Axial chest CT slice 131 of 315 (counted from the lowest slice); tube voltage 120 kVp, convolution kernel B; slices 2.00 mm thick, image width 425 mm.
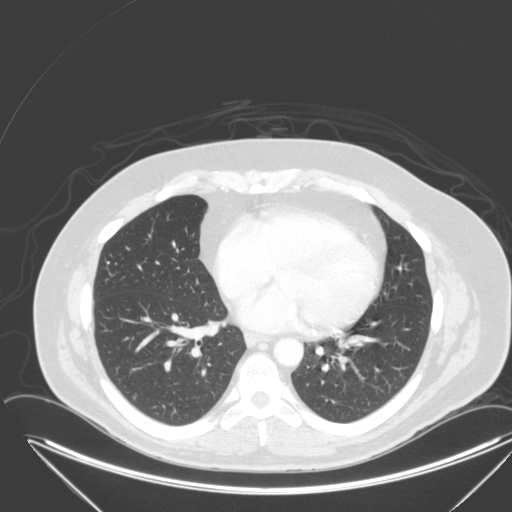
Pulmonary nodule, outlined by all four readers. Box on this slice left=132, top=396, right=135, bottom=400, the union of the readers' outlines on this slice; the four outlines give a longest diameter on this slice between 1.9 and 3.0 mm. The readers' ratings, as ranges where they differ, for the whole nodule: texture from 4/5 to 5/5 (solid) across the four readers; margin from 4/5 to 5/5 (circumscribed) across the four readers; sphericity from 4/5 to 5/5 (round) across the four readers; calcification absent from all four readers; internal structure soft tissue, all four readers agreeing; subtlety 2–5/5 (the readers disagree); malignancy likelihood rated between 2 and 3 out of 5 by the four readers. Scale key (1–5): texture non-solid→solid, margin indistinct→circumscribed, sphericity linear→round, subtlety extremely subtle→obvious, malignancy likelihood highly unlikely→highly suspicious of cancer. Box edges are in pixels from the top-left corner of the image.